One axial slice (98 of 140, counting up from the lowest) of a chest CT acquired at 120 kVp with the STANDARD kernel; the image is 360 mm wide and the slice is 2.50 mm thick.
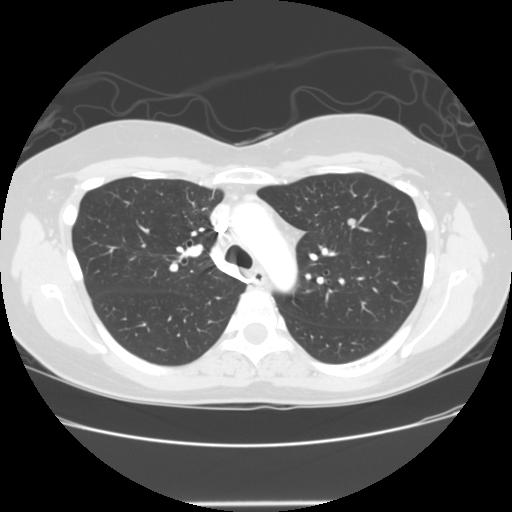
Pulmonary nodule outlined by all four readers; box left=347, top=217, right=356, bottom=226 (the union of the readers' outlines on this slice); median longest diameter on this slice 6.8 mm (readers' outlines 6.3–7.6 mm). Median ratings and the readers' spread, for the whole nodule: texture 5/5 (solid) from all four readers; margin 5/5 (circumscribed) at the median of four readers, spread 4/5 to 5/5 (circumscribed); sphericity 4.5/5 at the median of four readers, spread 4/5 to 5/5 (round); calcification absent, all four readers agreeing; internal structure soft tissue, all four readers agreeing; median subtlety 3/5 (readers ranged 3–4); malignancy likelihood 2.5/5 at the median of four readers, spread 2–3. Scale key (1–5): texture non-solid→solid, margin indistinct→circumscribed, sphericity linear→round, subtlety extremely subtle→obvious, malignancy likelihood highly unlikely→highly suspicious of cancer. Box edges are in pixels from the top-left corner of the image.